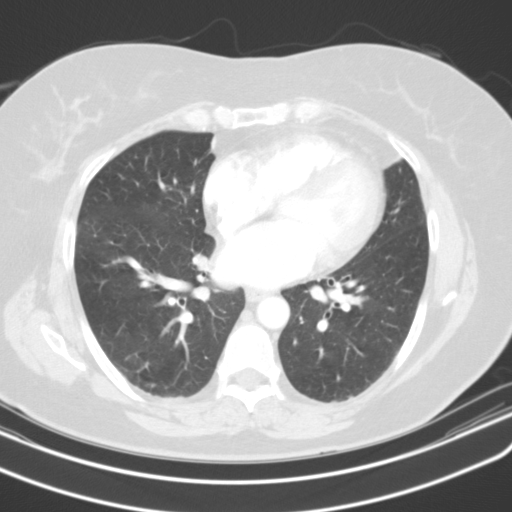
Chest CT, axial plane, 130 kVp, kernel B31s. Slice 68/122 from the bottom of the scan; thickness 3.00 mm; image width 342 mm.
Pulmonary nodule outlined by two of the four readers; box left=193, top=255, right=209, bottom=273 (the union of the readers' outlines on this slice); the two outlines give a longest diameter on this slice between 12.3 and 13.9 mm. The readers' ratings, as ranges where they differ, for the whole nodule: texture from 4/5 to 5/5 (solid) across the two readers; margin from 1/5 (indistinct) to 4/5 across the two readers; sphericity from 2/5 to 4/5 across the two readers; calcification absent, both readers agreeing; internal structure soft tissue, both readers agreeing; subtlety rated between 2 and 4 out of 5 by the two readers; malignancy likelihood from 2/5 to 5/5 across the two readers. Scale key (1–5): texture non-solid→solid, margin indistinct→circumscribed, sphericity linear→round, subtlety extremely subtle→obvious, malignancy likelihood highly unlikely→highly suspicious of cancer. Box edges are in pixels from the top-left corner of the image.